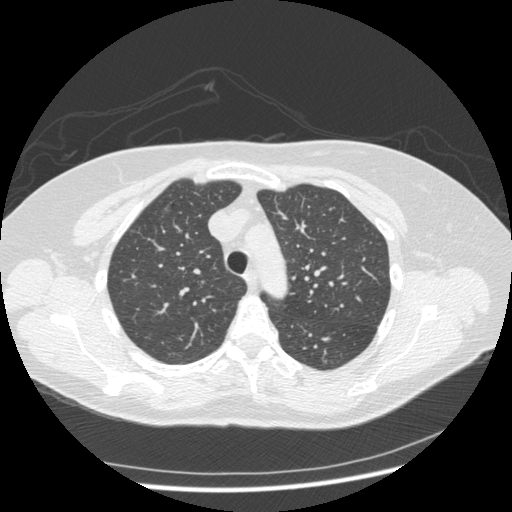
Axial chest CT slice 327 of 436 (counted from the lowest slice); 1.25 mm thick, image width 360 mm. Pulmonary nodule at left=160, top=202, right=172, bottom=215 (box = the union of the readers' outlines on this slice), outlined by all four readers, three of them on this slice; median longest diameter on this slice 5.4 mm (readers' outlines 4.5–11.1 mm). Median ratings and the readers' spread, for the whole nodule: texture 1/5 (non-solid) at the median of four readers, spread 1/5 (non-solid) to 3/5 (part-solid); margin 2.5/5 at the median of four readers, spread 1/5 (indistinct) to 4/5; median sphericity 3.5/5 (readers ranged 3/5 (ovoid) to 5/5 (round)); calcification absent, all four readers agreeing; internal structure soft tissue from all four readers; median subtlety 1.5/5 (readers ranged 1–3); malignancy likelihood 3/5 at the median of four readers, spread 2–3. Scale key (1–5): texture non-solid→solid, margin indistinct→circumscribed, sphericity linear→round, subtlety extremely subtle→obvious, malignancy likelihood highly unlikely→highly suspicious of cancer. Box edges are in pixels from the top-left corner of the image.
Scan settings: 120 kVp, STANDARD reconstruction kernel.